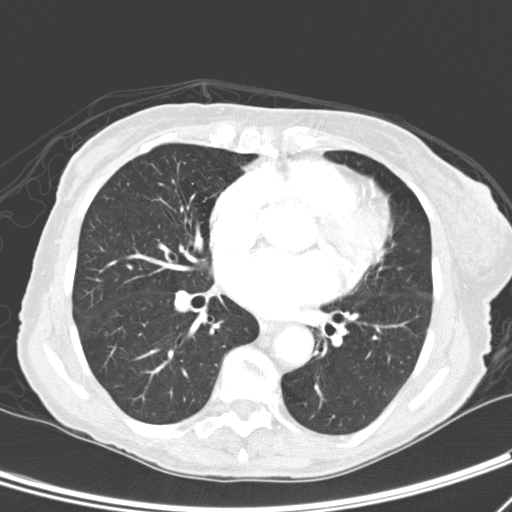
Axial slice 139 of 276 of a chest CT (slice 1 is the lowest), reconstructed with the D kernel at 120 kVp; 2.00 mm slice thickness and 316 mm image width.
No nodule of 3 mm or larger was outlined by any of the four readers on this slice.